Axial slice 200 of 238 of a chest CT (slice 1 is the lowest), reconstructed with the BONE kernel at 120 kVp; 1.25 mm slice thickness and 360 mm image width.
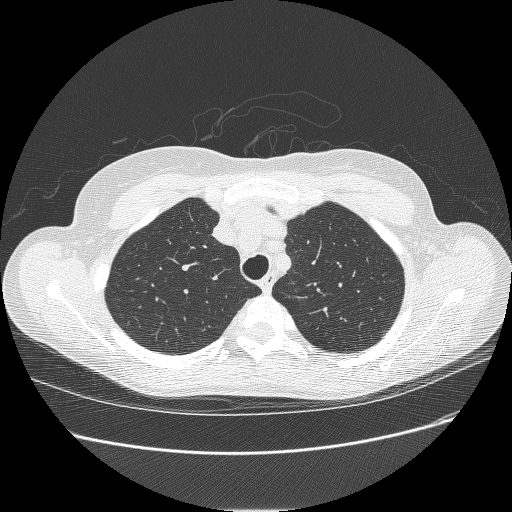
Pulmonary nodule, outlined by one of the four readers. Box on this slice left=140, top=279, right=150, bottom=287, that reader's outline on this slice; longest diameter on this slice 7.9 mm. Ratings by that reader, for the whole nodule: texture 1/5 (non-solid); margin 1/5 (indistinct); sphericity 4/5; calcification absent; internal structure soft tissue; subtlety 3/5; malignancy likelihood 4/5. Scale key (1–5): texture non-solid→solid, margin indistinct→circumscribed, sphericity linear→round, subtlety extremely subtle→obvious, malignancy likelihood highly unlikely→highly suspicious of cancer. Box edges are in pixels from the top-left corner of the image.